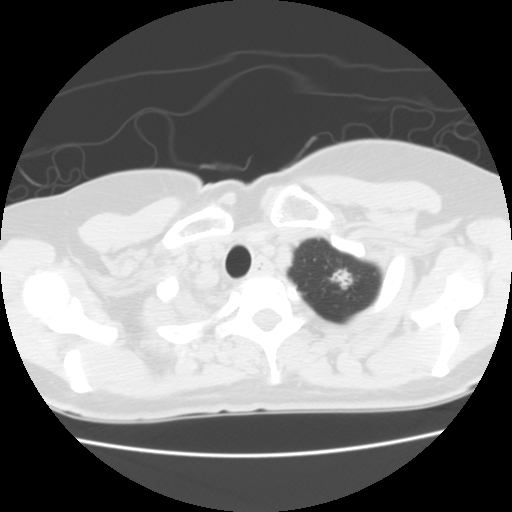
Slice 131/141 of a chest CT, counting up from the lowest; image width 300 mm, slice thickness 2.50 mm. Pulmonary nodule at left=328, top=267, right=353, bottom=290 (box = the union of the readers' outlines on this slice), outlined by all four readers; longest diameter on this slice 13.3 mm on average over the four outlines (12.5–14.5 mm). Ratings, by the readers' most common answer with dissent counted, for the whole nodule: most readers (three of four) put texture at 4/5, others 5/5 (solid) (one); margin split among the readers: 2/5 (two), 4/5 (two); sphericity 3/5 (ovoid) by two of four readers; the rest gave 4/5 (one), 5/5 (round) (one); calcification absent, all four readers agreeing; internal structure soft tissue from all four readers; subtlety 5/5, all four readers agreeing; malignancy likelihood split among the readers: 4/5 (two), 5/5 (two). Scale key (1–5): texture non-solid→solid, margin indistinct→circumscribed, sphericity linear→round, subtlety extremely subtle→obvious, malignancy likelihood highly unlikely→highly suspicious of cancer. Box edges are in pixels from the top-left corner of the image.
Tube voltage 120 kVp; convolution kernel STANDARD.